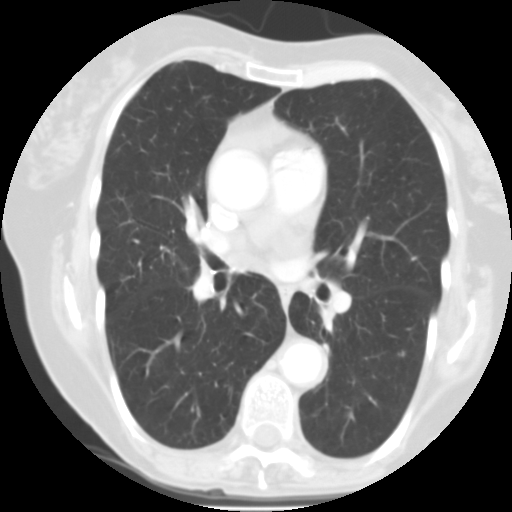
Slice 53/101 of a chest CT, counting up from the lowest; image width 286 mm, slice thickness 3.00 mm. Pulmonary nodule at left=396, top=349, right=407, bottom=358 (box = that reader's outline on this slice), outlined by one of the four readers; longest diameter on this slice 6.4 mm. Ratings by that reader, for the whole nodule: texture 3/5 (part-solid); margin 2/5; sphericity 2/5; calcification absent; internal structure soft tissue; subtlety 4/5; malignancy likelihood 3/5. Scale key (1–5): texture non-solid→solid, margin indistinct→circumscribed, sphericity linear→round, subtlety extremely subtle→obvious, malignancy likelihood highly unlikely→highly suspicious of cancer. Box edges are in pixels from the top-left corner of the image.
Scan settings: 135 kVp, FC01 reconstruction kernel.